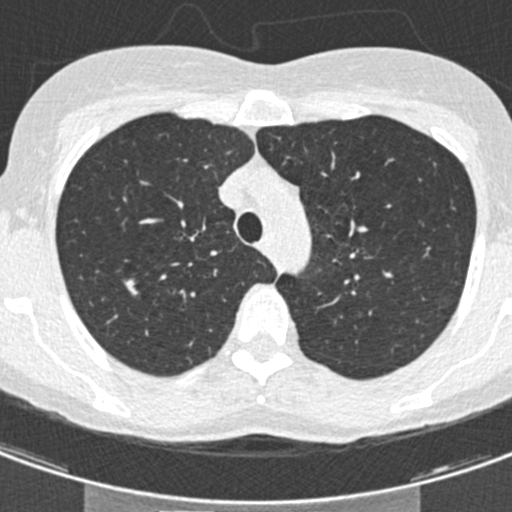
Slice 331/429 of a chest CT, counting up from the lowest; image width 275 mm, slice thickness 0.75 mm. Pulmonary nodule, outlined by all four readers. Box on this slice left=122, top=278, right=139, bottom=297, the union of the readers' outlines on this slice; the four outlines give a longest diameter on this slice between 9.9 and 12.2 mm. Ratings across the readers, for the whole nodule: texture from 3/5 (part-solid) to 4/5 across the four readers; margin from 1/5 (indistinct) to 4/5 across the four readers; sphericity from 2/5 to 5/5 (round) across the four readers; calcification absent, all four readers agreeing; internal structure soft tissue from all four readers; subtlety 3–5/5 (the readers disagree); malignancy likelihood 3–4/5 (the readers disagree). Scale key (1–5): texture non-solid→solid, margin indistinct→circumscribed, sphericity linear→round, subtlety extremely subtle→obvious, malignancy likelihood highly unlikely→highly suspicious of cancer. Box edges are in pixels from the top-left corner of the image.
Tube voltage 120 kVp; convolution kernel B30f.